Chest CT, axial plane, 120 kVp, kernel BONE. Slice 148/238 from the bottom of the scan; thickness 1.25 mm; image width 360 mm.
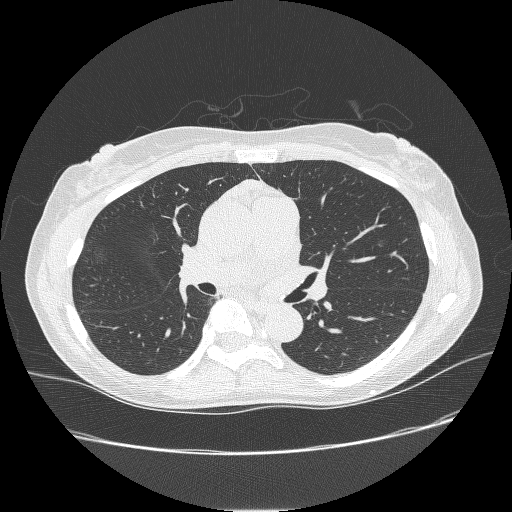
Pulmonary nodule at left=378, top=240, right=385, bottom=247 (box = the union of the readers' outlines on this slice), outlined by three of the four readers, two of them on this slice; longest diameter on this slice 4.3 mm on average over the two outlines (2.5–6.0 mm). The readers' prevailing ratings and who disagreed, for the whole nodule: texture 1/5 (non-solid) from all three readers; margin 1/5 (indistinct) by two of three readers; the rest gave 2/5 (one); sphericity split among the readers: 2/5 (one), 3/5 (ovoid) (one), 4/5 (one); calcification absent, all three readers agreeing; internal structure soft tissue from all three readers; subtlety split among the readers: 2/5 (one), 3/5 (one), 4/5 (one); malignancy likelihood 3/5 by two of three readers; the rest gave 4/5 (one). Scale key (1–5): texture non-solid→solid, margin indistinct→circumscribed, sphericity linear→round, subtlety extremely subtle→obvious, malignancy likelihood highly unlikely→highly suspicious of cancer. Box edges are in pixels from the top-left corner of the image.